Chest CT, axial plane, 120 kVp, kernel STANDARD. Slice 297/375 from the bottom of the scan; thickness 1.25 mm; image width 320 mm.
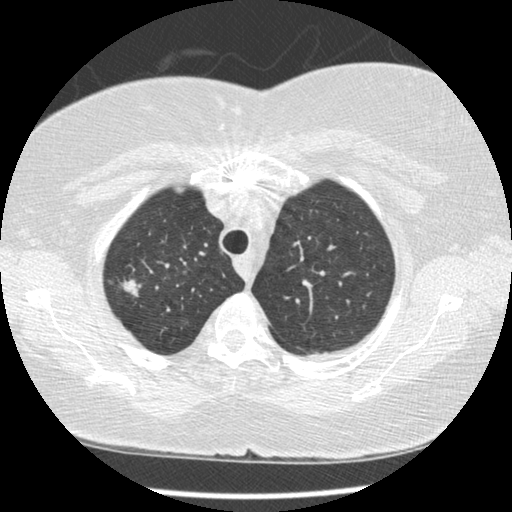
Pulmonary nodule at left=116, top=278, right=139, bottom=298 (box = the union of the readers' outlines on this slice), outlined by all four readers; longest diameter on this slice 13.3–18.3 mm across the four outlines. The readers' ratings, as ranges where they differ, for the whole nodule: texture from 4/5 to 5/5 (solid) across the four readers; margin from 3/5 to 5/5 (circumscribed) across the four readers; sphericity from 2/5 to 5/5 (round) across the four readers; calcification absent, all four readers agreeing; internal structure soft tissue, all four readers agreeing; subtlety 5/5, all four readers agreeing; malignancy likelihood rated between 3 and 5 out of 5 by the four readers. Scale key (1–5): texture non-solid→solid, margin indistinct→circumscribed, sphericity linear→round, subtlety extremely subtle→obvious, malignancy likelihood highly unlikely→highly suspicious of cancer. Box edges are in pixels from the top-left corner of the image.